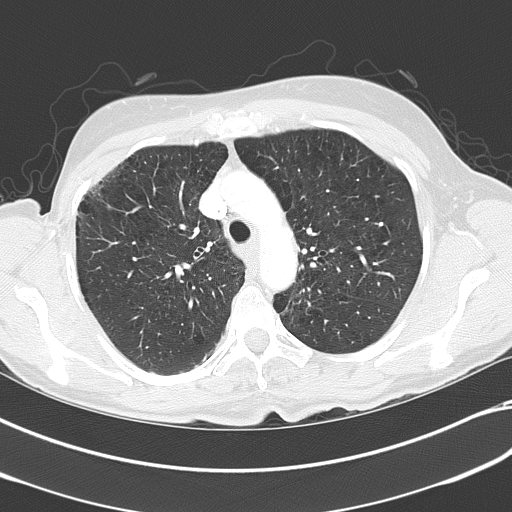
One axial slice (262 of 351, counting up from the lowest) of a chest CT acquired at 120 kVp with the B70f kernel; the image is 329 mm wide and the slice is 2.00 mm thick.
Pulmonary nodule at left=107, top=204, right=112, bottom=209 (box = the union of the readers' outlines on this slice), outlined by all four readers, two of them on this slice; median longest diameter on this slice 3.5 mm (readers' outlines 2.9–4.1 mm). Median ratings and the readers' spread, for the whole nodule: texture 5/5 (solid) at the median of four readers, spread 1/5 (non-solid) to 5/5 (solid); margin 5/5 (circumscribed) from all four readers; median sphericity 3.5/5 (readers ranged 3/5 (ovoid) to 4/5); calcification absent, all four readers agreeing; internal structure soft tissue from all four readers; subtlety 5/5 from all four readers; malignancy likelihood 3/5 at the median of four readers, spread 3–4. Scale key (1–5): texture non-solid→solid, margin indistinct→circumscribed, sphericity linear→round, subtlety extremely subtle→obvious, malignancy likelihood highly unlikely→highly suspicious of cancer. Box edges are in pixels from the top-left corner of the image.